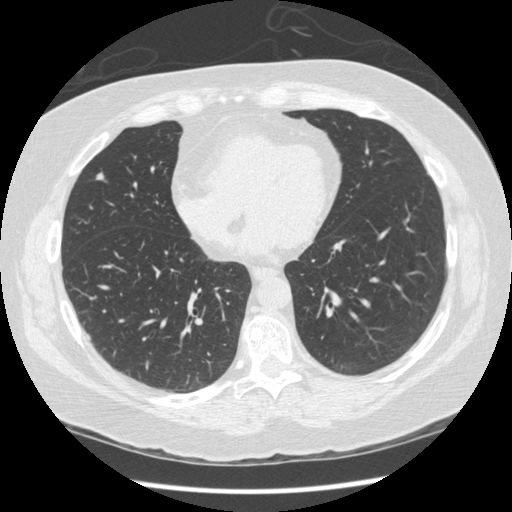
One axial slice (158 of 436, counting up from the lowest) of a chest CT acquired at 120 kVp with the STANDARD kernel; the image is 360 mm wide and the slice is 1.25 mm thick.
Pulmonary nodule at left=95, top=171, right=105, bottom=181 (box = the union of the readers' outlines on this slice), outlined by all four readers; median longest diameter on this slice 7.3 mm (readers' outlines 6.0–8.2 mm). Median ratings and the readers' spread, for the whole nodule: texture 5/5 (solid) from all four readers; margin 4/5 at the median of four readers, spread 4/5 to 5/5 (circumscribed); sphericity 4.5/5 at the median of four readers, spread 3/5 (ovoid) to 5/5 (round); calcification absent from all four readers; internal structure soft tissue, all four readers agreeing; median subtlety 4/5 (readers ranged 3–5); median malignancy likelihood 3/5 (readers ranged 2–4). Scale key (1–5): texture non-solid→solid, margin indistinct→circumscribed, sphericity linear→round, subtlety extremely subtle→obvious, malignancy likelihood highly unlikely→highly suspicious of cancer. Box edges are in pixels from the top-left corner of the image.